Chest CT, axial plane, 120 kVp, kernel STANDARD. Slice 124/513 from the bottom of the scan; thickness 1.25 mm; image width 380 mm.
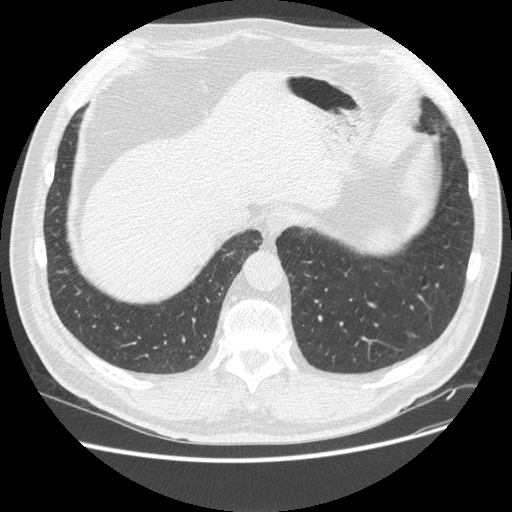
Pulmonary nodule outlined by one of the four readers; box left=406, top=333, right=411, bottom=338 (that reader's outline on this slice); longest diameter on this slice 4.3 mm. That reader's ratings, for the whole nodule: texture 5/5 (solid); margin 4/5; sphericity 4/5; calcification absent; internal structure soft tissue; subtlety 4/5; malignancy likelihood 3/5. Scale key (1–5): texture non-solid→solid, margin indistinct→circumscribed, sphericity linear→round, subtlety extremely subtle→obvious, malignancy likelihood highly unlikely→highly suspicious of cancer. Box edges are in pixels from the top-left corner of the image.